Axial chest CT slice 95 of 290 (counted from the lowest slice); tube voltage 120 kVp, convolution kernel B; slices 2.00 mm thick, image width 327 mm.
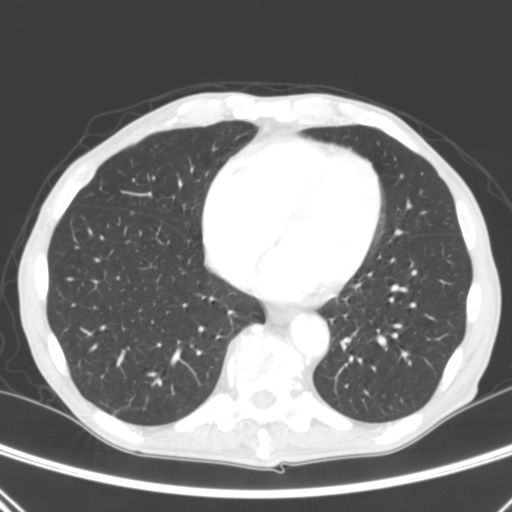
Pulmonary nodule, outlined by one of the four readers. Box on this slice left=130, top=211, right=135, bottom=214, that reader's outline on this slice; longest diameter on this slice 3.4 mm. Ratings by that reader, for the whole nodule: texture 5/5 (solid); margin 5/5 (circumscribed); sphericity 5/5 (round); calcification absent; internal structure soft tissue; subtlety 5/5; malignancy likelihood 3/5. Scale key (1–5): texture non-solid→solid, margin indistinct→circumscribed, sphericity linear→round, subtlety extremely subtle→obvious, malignancy likelihood highly unlikely→highly suspicious of cancer. Box edges are in pixels from the top-left corner of the image.